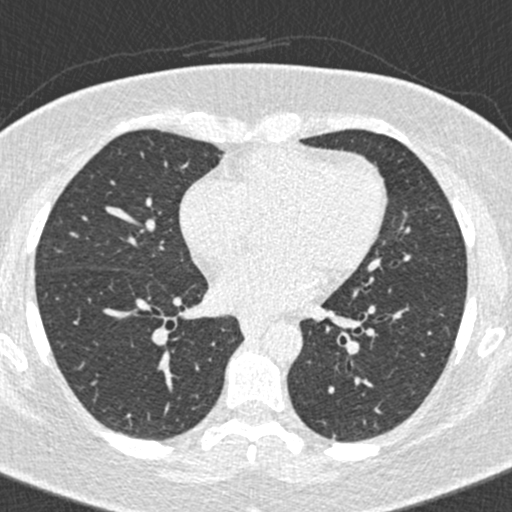
Axial chest CT slice 218 of 456 (counted from the lowest slice); tube voltage 120 kVp, convolution kernel B30f; slices 0.75 mm thick, image width 286 mm.
Pulmonary nodule outlined by one of the four readers; box left=332, top=435, right=336, bottom=439 (that reader's outline on this slice); longest diameter on this slice 2.8 mm. That reader's ratings, for the whole nodule: texture 5/5 (solid); margin 5/5 (circumscribed); sphericity 5/5 (round); calcification solid calcification; internal structure soft tissue; subtlety 5/5; malignancy likelihood 1/5. Scale key (1–5): texture non-solid→solid, margin indistinct→circumscribed, sphericity linear→round, subtlety extremely subtle→obvious, malignancy likelihood highly unlikely→highly suspicious of cancer. Box edges are in pixels from the top-left corner of the image.